Axial slice 195 of 493 of a chest CT (slice 1 is the lowest), reconstructed with the B30f kernel at 120 kVp; 0.75 mm slice thickness and 390 mm image width.
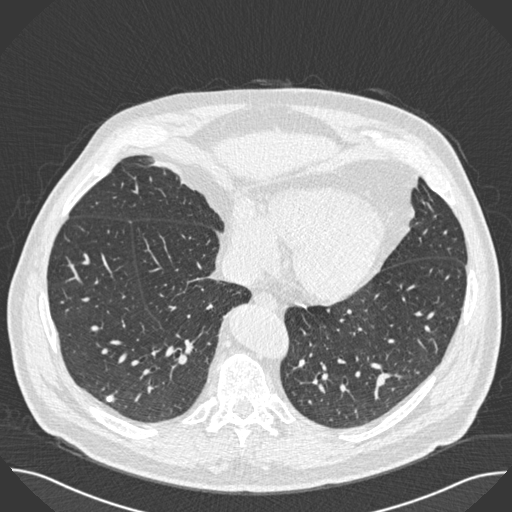
Pulmonary nodule at left=106, top=396, right=113, bottom=402 (box = the union of the readers' outlines on this slice), outlined by three of the four readers; the three outlines give a longest diameter on this slice between 3.8 and 6.1 mm. Ratings across the readers, for the whole nodule: texture 5/5 (solid) from all three readers; margin 5/5 (circumscribed) from all three readers; sphericity from 4/5 to 5/5 (round) across the three readers; calcification solid calcification from all three readers; internal structure soft tissue from all three readers; subtlety rated between 4 and 5 out of 5 by the three readers; malignancy likelihood 1/5 from all three readers. Scale key (1–5): texture non-solid→solid, margin indistinct→circumscribed, sphericity linear→round, subtlety extremely subtle→obvious, malignancy likelihood highly unlikely→highly suspicious of cancer. Box edges are in pixels from the top-left corner of the image.